Chest CT, axial plane, 120 kVp, kernel B30f. Slice 528/672 from the bottom of the scan; thickness 0.60 mm; image width 311 mm.
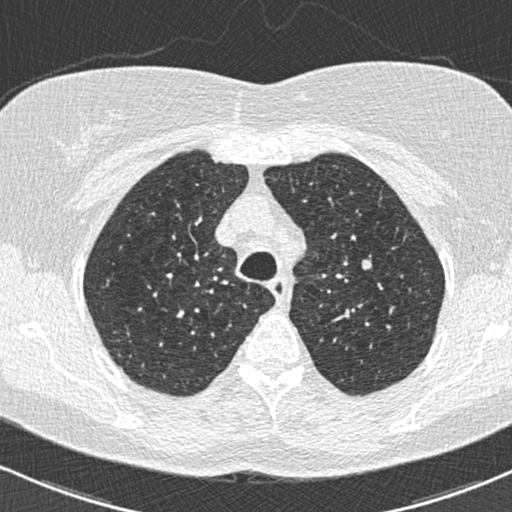
Pulmonary nodule, outlined by all four readers. Box on this slice left=361, top=259, right=372, bottom=270, the union of the readers' outlines on this slice; median longest diameter on this slice 7.4 mm (readers' outlines 7.1–7.9 mm). Ratings, median across the readers with their spread, for the whole nodule: texture 5/5 (solid), all four readers agreeing; median margin 5/5 (circumscribed) (readers ranged 4/5 to 5/5 (circumscribed)); median sphericity 5/5 (round) (readers ranged 3/5 (ovoid) to 5/5 (round)); calcification absent from all four readers; internal structure soft tissue from all four readers; subtlety 4/5 at the median of four readers, spread 1–5; median malignancy likelihood 3/5 (readers ranged 2–3). Scale key (1–5): texture non-solid→solid, margin indistinct→circumscribed, sphericity linear→round, subtlety extremely subtle→obvious, malignancy likelihood highly unlikely→highly suspicious of cancer. Box edges are in pixels from the top-left corner of the image.